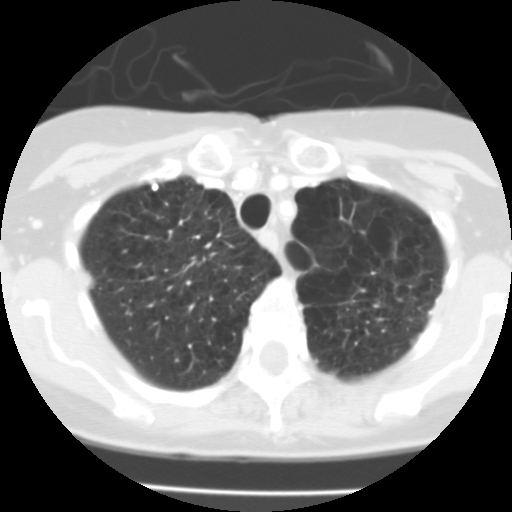
Axial chest CT slice 83 of 100 (counted from the lowest slice); tube voltage 135 kVp, convolution kernel FC01; slices 3.00 mm thick, image width 276 mm.
Pulmonary nodule, outlined by two of the four readers. Box on this slice left=151, top=184, right=159, bottom=192, the union of the readers' outlines on this slice; longest diameter on this slice 4.5 mm on average over the two outlines (3.9–5.1 mm). Ratings, by the readers' most common answer with dissent counted, for the whole nodule: texture 5/5 (solid) from both readers; margin 5/5 (circumscribed), both readers agreeing; sphericity 5/5 (round) from both readers; calcification solid calcification from both readers; internal structure soft tissue from both readers; subtlety 4/5, both readers agreeing; malignancy likelihood 1/5, both readers agreeing. Scale key (1–5): texture non-solid→solid, margin indistinct→circumscribed, sphericity linear→round, subtlety extremely subtle→obvious, malignancy likelihood highly unlikely→highly suspicious of cancer. Box edges are in pixels from the top-left corner of the image.